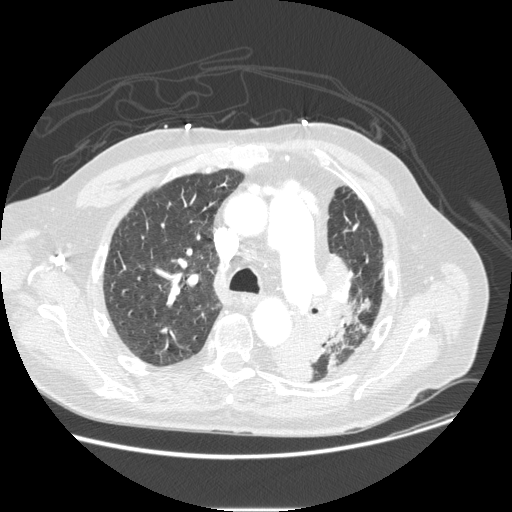
One axial slice (167 of 232, counting up from the lowest) of a chest CT acquired at 120 kVp with the STANDARD kernel; the image is 400 mm wide and the slice is 1.25 mm thick.
Pulmonary nodule outlined by all four readers; box left=356, top=295, right=372, bottom=315 (the union of the readers' outlines on this slice); longest diameter on this slice 10.5–17.8 mm across the four outlines. The readers' ratings, as ranges where they differ, for the whole nodule: texture 5/5 (solid), all four readers agreeing; margin from 4/5 to 5/5 (circumscribed) across the four readers; sphericity 3/5 (ovoid) from all four readers; calcification absent, all four readers agreeing; internal structure soft tissue, all four readers agreeing; subtlety rated between 4 and 5 out of 5 by the four readers; malignancy likelihood 2–5/5 (the readers disagree). Scale key (1–5): texture non-solid→solid, margin indistinct→circumscribed, sphericity linear→round, subtlety extremely subtle→obvious, malignancy likelihood highly unlikely→highly suspicious of cancer. Box edges are in pixels from the top-left corner of the image.